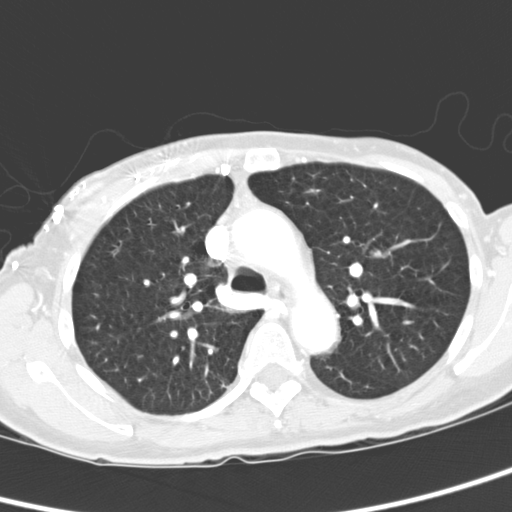
Chest CT, axial plane, 120 kVp, kernel D. Slice 221/321 from the bottom of the scan; thickness 2.00 mm; image width 285 mm.
Pulmonary nodule, outlined by all four readers. Box on this slice left=368, top=246, right=389, bottom=259, the union of the readers' outlines on this slice; median longest diameter on this slice 9.6 mm (readers' outlines 4.8–11.4 mm). Ratings, median across the readers with their spread, for the whole nodule: texture 5/5 (solid), all four readers agreeing; margin 5/5 (circumscribed) from all four readers; sphericity 4.5/5 at the median of four readers, spread 4/5 to 5/5 (round); calcification absent from all four readers; internal structure soft tissue, all four readers agreeing; subtlety 5/5 from all four readers; malignancy likelihood 4/5 at the median of four readers, spread 2–5. Scale key (1–5): texture non-solid→solid, margin indistinct→circumscribed, sphericity linear→round, subtlety extremely subtle→obvious, malignancy likelihood highly unlikely→highly suspicious of cancer. Box edges are in pixels from the top-left corner of the image.